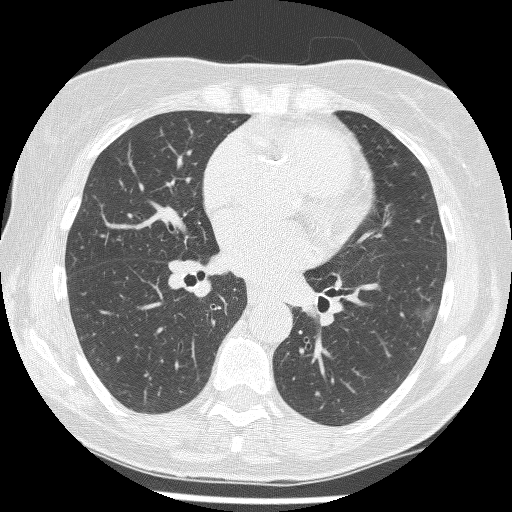
Axial slice 124 of 241 of a chest CT (slice 1 is the lowest), reconstructed with the BONE kernel at 120 kVp; 1.25 mm slice thickness and 302 mm image width.
Pulmonary nodule outlined by three of the four readers; box left=413, top=301, right=438, bottom=327 (the union of the readers' outlines on this slice); longest diameter on this slice 15.6–16.9 mm across the three outlines. Ratings across the readers, for the whole nodule: texture from 1/5 (non-solid) to 2/5 across the three readers; margin from 1/5 (indistinct) to 3/5 across the three readers; sphericity from 3/5 (ovoid) to 4/5 across the three readers; calcification absent, all three readers agreeing; internal structure soft tissue, all three readers agreeing; subtlety from 2/5 to 4/5 across the three readers; malignancy likelihood from 3/5 to 4/5 across the three readers. Scale key (1–5): texture non-solid→solid, margin indistinct→circumscribed, sphericity linear→round, subtlety extremely subtle→obvious, malignancy likelihood highly unlikely→highly suspicious of cancer. Box edges are in pixels from the top-left corner of the image.